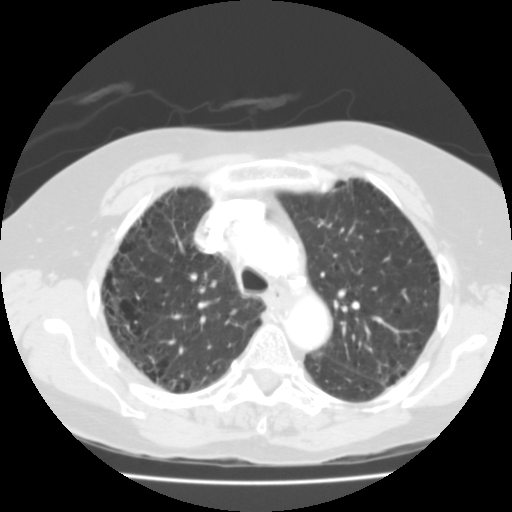
This is axial slice 99 of 136 (slice 1 is the lowest) of a chest CT; the image is 330 mm wide and the slice is 2.00 mm thick. The readers outlined no nodule of 3 mm or more on this slice.
Scan settings: 135 kVp, FC03 reconstruction kernel.